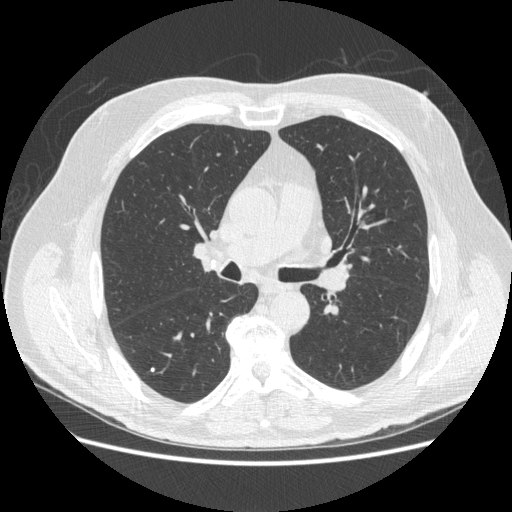
Chest CT, axial plane, 120 kVp, kernel STANDARD. Slice 295/503 from the bottom of the scan; thickness 1.25 mm; image width 380 mm.
Pulmonary nodule at left=150, top=367, right=155, bottom=372 (box = the union of the readers' outlines on this slice), outlined by two of the four readers; longest diameter on this slice 3.7 mm on average over the two outlines (3.1–4.3 mm). Ratings, by the readers' most common answer with dissent counted, for the whole nodule: texture 5/5 (solid) from both readers; margin 5/5 (circumscribed) from both readers; sphericity split among the readers: 4/5 (one), 5/5 (round) (one); calcification solid calcification from both readers; internal structure soft tissue, both readers agreeing; subtlety 4/5 from both readers; malignancy likelihood 1/5 from both readers. Scale key (1–5): texture non-solid→solid, margin indistinct→circumscribed, sphericity linear→round, subtlety extremely subtle→obvious, malignancy likelihood highly unlikely→highly suspicious of cancer. Box edges are in pixels from the top-left corner of the image.